Axial chest CT slice 153 of 292 (counted from the lowest slice); tube voltage 120 kVp, convolution kernel STANDARD; slices 2.50 mm thick, image width 330 mm.
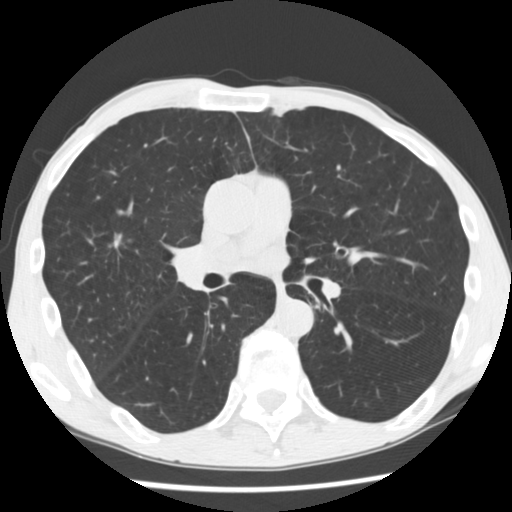
Pulmonary nodule at left=108, top=233, right=126, bottom=250 (box = the one reader's outline on this slice), outlined three times (the source holds two more outlines, not used), one of them on this slice; longest diameter on this slice 12.8 mm. Ratings, by the readers' most common answer with dissent counted, for the whole nodule: texture 5/5 (solid), all three readers agreeing; margin split among the readers: 2/5 (one), 3/5 (one), 4/5 (one); sphericity split among the readers: 2/5 (one), 3/5 (ovoid) (one), 4/5 (one); calcification absent, all three readers agreeing; internal structure soft tissue from all three readers; subtlety 4/5 by two of three readers; the rest gave 5/5 (one); malignancy likelihood 5/5 by two of three readers; the rest gave 3/5 (one). Scale key (1–5): texture non-solid→solid, margin indistinct→circumscribed, sphericity linear→round, subtlety extremely subtle→obvious, malignancy likelihood highly unlikely→highly suspicious of cancer. Box edges are in pixels from the top-left corner of the image.